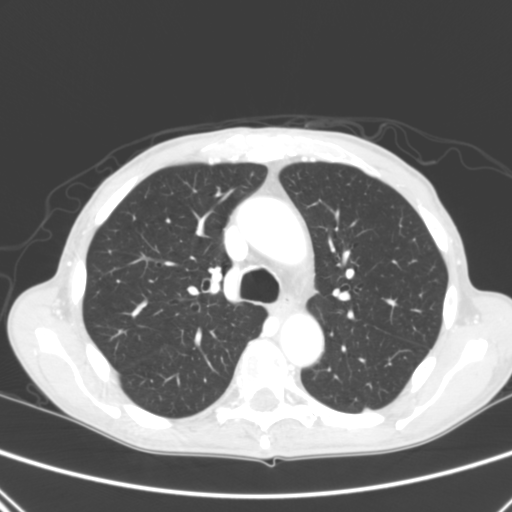
Slice 196/290 of a chest CT, counting up from the lowest; image width 327 mm, slice thickness 2.00 mm. Pulmonary nodule, outlined by one of the four readers. Box on this slice left=364, top=410, right=372, bottom=413, that reader's outline on this slice; longest diameter on this slice 5.3 mm. Ratings by that reader, for the whole nodule: texture 5/5 (solid); margin 5/5 (circumscribed); sphericity 5/5 (round); calcification absent; internal structure soft tissue; subtlety 5/5; malignancy likelihood 3/5. Scale key (1–5): texture non-solid→solid, margin indistinct→circumscribed, sphericity linear→round, subtlety extremely subtle→obvious, malignancy likelihood highly unlikely→highly suspicious of cancer. Box edges are in pixels from the top-left corner of the image.
Acquired at 120 kVp and reconstructed with the B kernel.